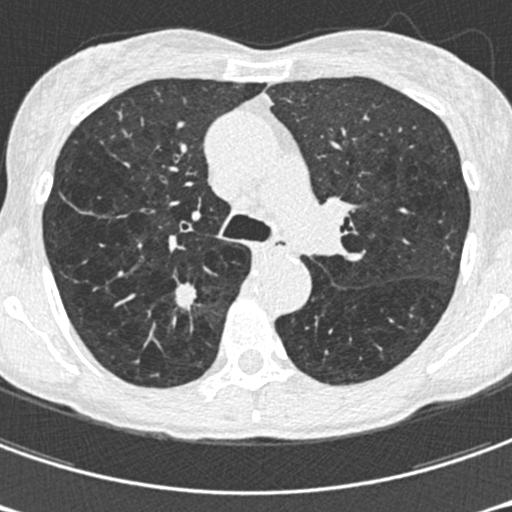
One axial slice (407 of 633, counting up from the lowest) of a chest CT acquired at 120 kVp with the B30f kernel; the image is 277 mm wide and the slice is 0.60 mm thick.
Pulmonary nodule at left=175, top=282, right=197, bottom=310 (box = the union of the readers' outlines on this slice), outlined by all four readers; median longest diameter on this slice 14.6 mm (readers' outlines 14.6–15.3 mm). Ratings, median across the readers with their spread, for the whole nodule: texture 5/5 (solid) from all four readers; median margin 2/5 (readers ranged 1/5 (indistinct) to 3/5); sphericity 3/5 (ovoid) at the median of four readers, spread 2/5 to 4/5; calcification absent, all four readers agreeing; internal structure soft tissue from all four readers; median subtlety 5/5 (readers ranged 4–5); median malignancy likelihood 5/5 (readers ranged 4–5). Scale key (1–5): texture non-solid→solid, margin indistinct→circumscribed, sphericity linear→round, subtlety extremely subtle→obvious, malignancy likelihood highly unlikely→highly suspicious of cancer. Box edges are in pixels from the top-left corner of the image.